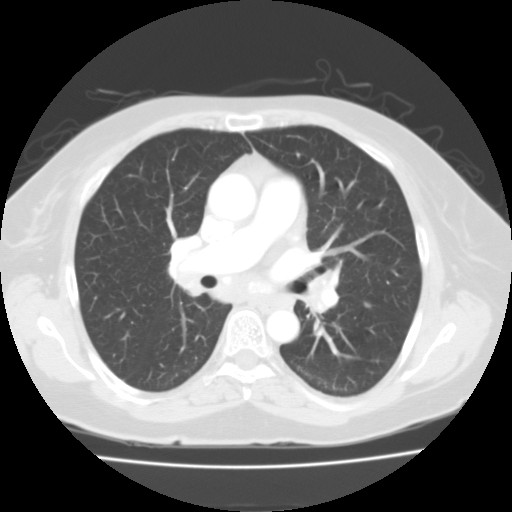
Axial chest CT slice 64 of 109 (counted from the lowest slice); tube voltage 135 kVp, convolution kernel FC01; slices 3.00 mm thick, image width 344 mm.
Pulmonary nodule outlined by all four readers; box left=363, top=301, right=372, bottom=308 (the union of the readers' outlines on this slice); longest diameter on this slice 4.3–7.3 mm across the four outlines. The readers' ratings, as ranges where they differ, for the whole nodule: texture 5/5 (solid), all four readers agreeing; margin from 4/5 to 5/5 (circumscribed) across the four readers; sphericity from 3/5 (ovoid) to 5/5 (round) across the four readers; calcification absent, all four readers agreeing; internal structure soft tissue, all four readers agreeing; subtlety from 3/5 to 5/5 across the four readers; malignancy likelihood from 1/5 to 3/5 across the four readers. Scale key (1–5): texture non-solid→solid, margin indistinct→circumscribed, sphericity linear→round, subtlety extremely subtle→obvious, malignancy likelihood highly unlikely→highly suspicious of cancer. Box edges are in pixels from the top-left corner of the image.